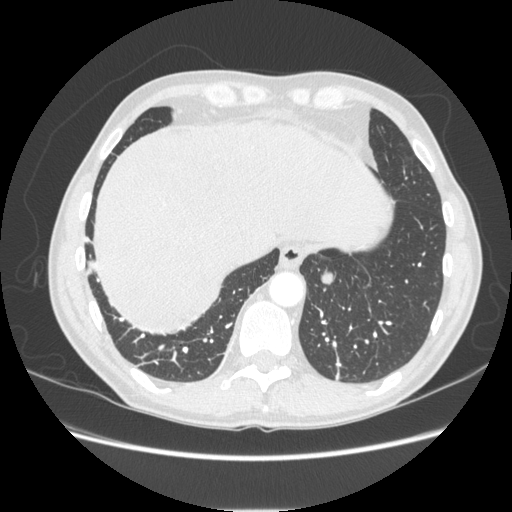
Slice 58/253 of a chest CT, counting up from the lowest; image width 380 mm, slice thickness 1.25 mm. Pulmonary nodule, outlined by all four readers. Box on this slice left=319, top=266, right=334, bottom=285, the union of the readers' outlines on this slice; median longest diameter on this slice 12.1 mm (readers' outlines 11.5–13.9 mm). Median ratings and the readers' spread, for the whole nodule: texture 5/5 (solid), all four readers agreeing; margin 5/5 (circumscribed) from all four readers; sphericity 4.5/5 at the median of four readers, spread 3/5 (ovoid) to 5/5 (round); calcification absent, all four readers agreeing; internal structure soft tissue from all four readers; subtlety 5/5, all four readers agreeing; median malignancy likelihood 3.5/5 (readers ranged 3–5). Scale key (1–5): texture non-solid→solid, margin indistinct→circumscribed, sphericity linear→round, subtlety extremely subtle→obvious, malignancy likelihood highly unlikely→highly suspicious of cancer. Box edges are in pixels from the top-left corner of the image.
Acquired at 120 kVp and reconstructed with the STANDARD kernel.